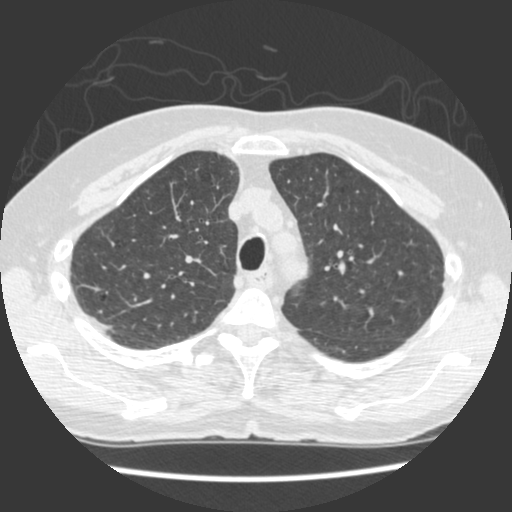
One axial slice (312 of 429, counting up from the lowest) of a chest CT acquired at 120 kVp with the STANDARD kernel; the image is 300 mm wide and the slice is 1.25 mm thick.
None of the four readers outlined a nodule of 3 mm or more on this slice.